One axial slice (83 of 134, counting up from the lowest) of a chest CT acquired at 130 kVp with the B31s kernel; the image is 366 mm wide and the slice is 3.00 mm thick.
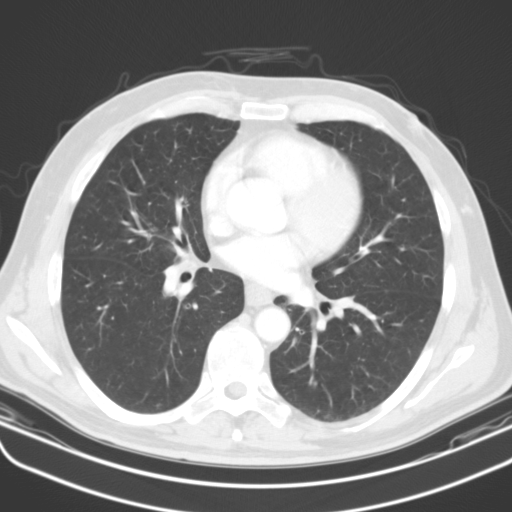
Pulmonary nodule outlined by one of the four readers; box left=314, top=382, right=318, bottom=385 (that reader's outline on this slice); longest diameter on this slice 3.2 mm. Ratings by that reader, for the whole nodule: texture 4/5; margin 3/5; sphericity 5/5 (round); calcification absent; internal structure soft tissue; subtlety 3/5; malignancy likelihood 2/5. Scale key (1–5): texture non-solid→solid, margin indistinct→circumscribed, sphericity linear→round, subtlety extremely subtle→obvious, malignancy likelihood highly unlikely→highly suspicious of cancer. Box edges are in pixels from the top-left corner of the image.